One axial slice (385 of 461, counting up from the lowest) of a chest CT acquired at 120 kVp with the STANDARD kernel; the image is 330 mm wide and the slice is 1.25 mm thick.
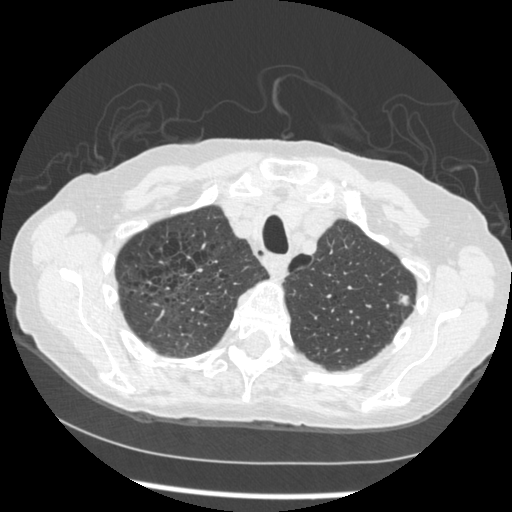
Pulmonary nodule outlined by all four readers; box left=397, top=294, right=410, bottom=307 (the union of the readers' outlines on this slice); longest diameter on this slice 8.0 mm on average over the four outlines (6.4–9.2 mm). Ratings, by the readers' most common answer with dissent counted, for the whole nodule: texture 5/5 (solid) by three of four readers; the rest gave 3/5 (part-solid) (one); margin 4/5 by two of four readers; the rest gave 2/5 (one), 5/5 (circumscribed) (one); sphericity 4/5 by two of four readers; the rest gave 2/5 (one), 5/5 (round) (one); calcification absent from all four readers; internal structure soft tissue, all four readers agreeing; subtlety 5/5 by two of four readers; the rest gave 3/5 (one), 4/5 (one); malignancy likelihood 3/5 by two of four readers; the rest gave 2/5 (one), 4/5 (one). Scale key (1–5): texture non-solid→solid, margin indistinct→circumscribed, sphericity linear→round, subtlety extremely subtle→obvious, malignancy likelihood highly unlikely→highly suspicious of cancer. Box edges are in pixels from the top-left corner of the image.